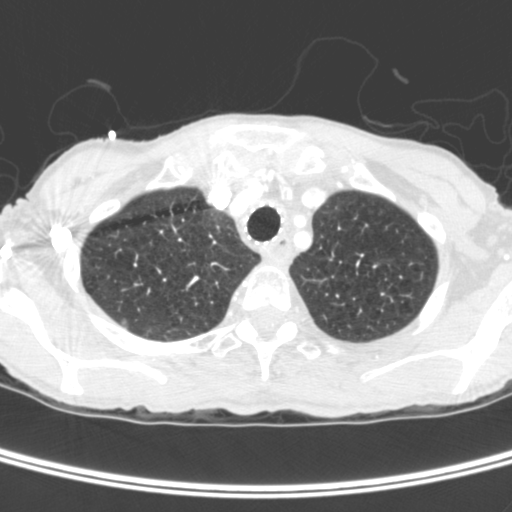
Axial slice 330 of 400 of a chest CT (slice 1 is the lowest), reconstructed with the C kernel at 120 kVp; 1.50 mm slice thickness and 270 mm image width.
Pulmonary nodule at left=121, top=318, right=128, bottom=329 (box = the union of the readers' outlines on this slice), outlined by three of the four readers; the three outlines give a longest diameter on this slice between 3.5 and 6.2 mm. Ratings across the readers, for the whole nodule: texture from 3/5 (part-solid) to 5/5 (solid) across the three readers; margin 4/5 from all three readers; sphericity from 4/5 to 5/5 (round) across the three readers; calcification absent, all three readers agreeing; internal structure: soft tissue (two), air (one); subtlety 5/5 from all three readers; malignancy likelihood rated between 4 and 5 out of 5 by the three readers. Scale key (1–5): texture non-solid→solid, margin indistinct→circumscribed, sphericity linear→round, subtlety extremely subtle→obvious, malignancy likelihood highly unlikely→highly suspicious of cancer. Box edges are in pixels from the top-left corner of the image.